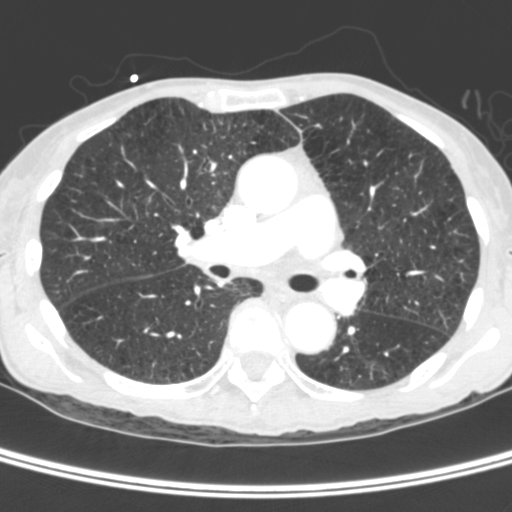
One axial slice (221 of 400, counting up from the lowest) of a chest CT acquired at 120 kVp with the C kernel; the image is 270 mm wide and the slice is 1.50 mm thick.
This slice carries no reader outline of a nodule 3 mm or larger.